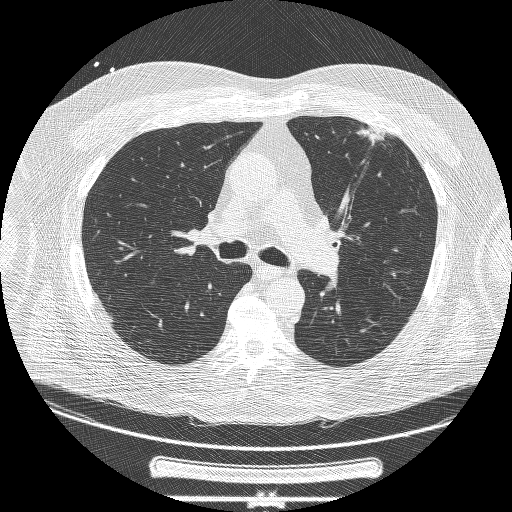
Axial chest CT slice 142 of 239 (counted from the lowest slice); tube voltage 120 kVp, convolution kernel BONE; slices 1.25 mm thick, image width 407 mm.
Pulmonary nodule outlined by two of the four readers; box left=355, top=126, right=386, bottom=145 (the union of the readers' outlines on this slice); longest diameter on this slice 23.7 mm on average over the two outlines (22.6–24.8 mm). Ratings, by the readers' most common answer with dissent counted, for the whole nodule: texture split among the readers: 3/5 (part-solid) (one), 5/5 (solid) (one); margin split among the readers: 1/5 (indistinct) (one), 3/5 (one); sphericity split among the readers: 1/5 (linear) (one), 3/5 (ovoid) (one); calcification absent, both readers agreeing; internal structure soft tissue from both readers; subtlety 5/5, both readers agreeing; malignancy likelihood 5/5, both readers agreeing. Scale key (1–5): texture non-solid→solid, margin indistinct→circumscribed, sphericity linear→round, subtlety extremely subtle→obvious, malignancy likelihood highly unlikely→highly suspicious of cancer. Box edges are in pixels from the top-left corner of the image.